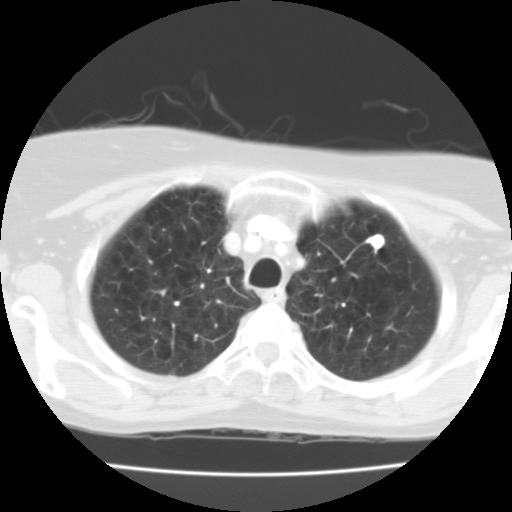
Axial slice 86 of 109 of a chest CT (slice 1 is the lowest), reconstructed with the FC01 kernel at 135 kVp; 3.00 mm slice thickness and 314 mm image width.
Pulmonary nodule outlined by all four readers; box left=365, top=234, right=386, bottom=250 (the union of the readers' outlines on this slice); longest diameter on this slice 10.3–12.5 mm across the four outlines. The readers' ratings, as ranges where they differ, for the whole nodule: texture 5/5 (solid), all four readers agreeing; margin 5/5 (circumscribed) from all four readers; sphericity from 4/5 to 5/5 (round) across the four readers; calcification: solid calcification (three), absent (one); internal structure soft tissue from all four readers; subtlety 5/5 from all four readers; malignancy likelihood from 1/5 to 3/5 across the four readers. Scale key (1–5): texture non-solid→solid, margin indistinct→circumscribed, sphericity linear→round, subtlety extremely subtle→obvious, malignancy likelihood highly unlikely→highly suspicious of cancer. Box edges are in pixels from the top-left corner of the image.